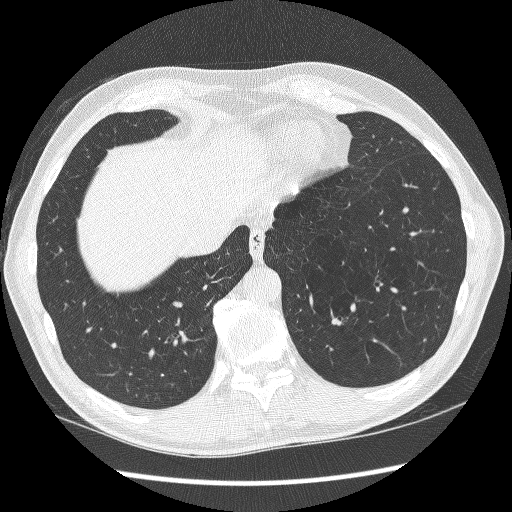
Slice 76/261 of a chest CT, counting up from the lowest; image width 353 mm, slice thickness 1.25 mm. Pulmonary nodule, outlined by all four readers. Box on this slice left=172, top=301, right=184, bottom=309, the union of the readers' outlines on this slice; the four outlines give a longest diameter on this slice between 7.4 and 8.7 mm. The readers' ratings, as ranges where they differ, for the whole nodule: texture from 4/5 to 5/5 (solid) across the four readers; margin from 4/5 to 5/5 (circumscribed) across the four readers; sphericity from 2/5 to 3/5 (ovoid) across the four readers; calcification absent from all four readers; internal structure soft tissue, all four readers agreeing; subtlety from 3/5 to 5/5 across the four readers; malignancy likelihood 3–4/5 (the readers disagree). Scale key (1–5): texture non-solid→solid, margin indistinct→circumscribed, sphericity linear→round, subtlety extremely subtle→obvious, malignancy likelihood highly unlikely→highly suspicious of cancer. Box edges are in pixels from the top-left corner of the image.
Acquired at 120 kVp and reconstructed with the BONE kernel.